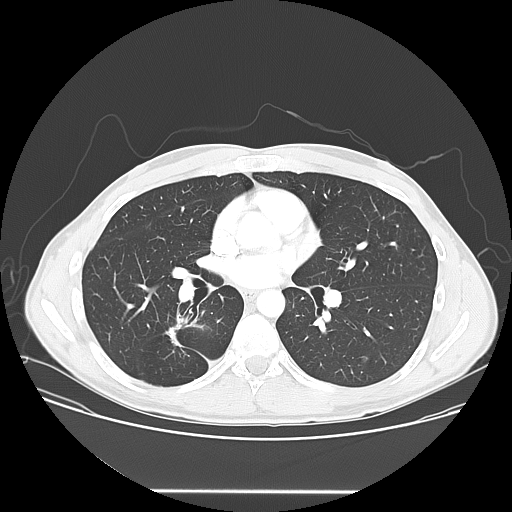
Chest CT, axial plane, 120 kVp, kernel LUNG. Slice 86/150 from the bottom of the scan; thickness 2.50 mm; image width 400 mm.
Pulmonary nodule, outlined by all four readers, three of them on this slice. Box on this slice left=361, top=356, right=368, bottom=363, the union of the readers' outlines on this slice; longest diameter on this slice 5.7 mm on average over the three outlines (5.0–6.1 mm). Ratings, by the readers' most common answer with dissent counted, for the whole nodule: texture 5/5 (solid) from all four readers; margin split among the readers: 4/5 (two), 5/5 (circumscribed) (two); sphericity split among the readers: 4/5 (two), 5/5 (round) (two); calcification absent from all four readers; internal structure soft tissue from all four readers; subtlety 4/5 by two of four readers; the rest gave 3/5 (one), 5/5 (one); malignancy likelihood 4/5 by two of four readers; the rest gave 2/5 (one), 3/5 (one). Scale key (1–5): texture non-solid→solid, margin indistinct→circumscribed, sphericity linear→round, subtlety extremely subtle→obvious, malignancy likelihood highly unlikely→highly suspicious of cancer. Box edges are in pixels from the top-left corner of the image.